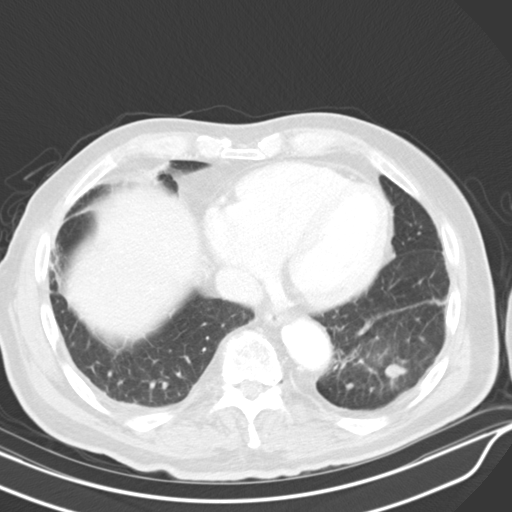
One axial slice (208 of 319, counting up from the lowest) of a chest CT acquired at 130 kVp with the B30s kernel; the image is 373 mm wide and the slice is 4.00 mm thick.
Pulmonary nodule outlined by all four readers; box left=384, top=363, right=407, bottom=382 (the union of the readers' outlines on this slice); the four outlines give a longest diameter on this slice between 14.1 and 16.8 mm. Ratings across the readers, for the whole nodule: texture from 3/5 (part-solid) to 5/5 (solid) across the four readers; margin from 2/5 to 4/5 across the four readers; sphericity from 2/5 to 4/5 across the four readers; calcification absent from all four readers; internal structure soft tissue from all four readers; subtlety from 4/5 to 5/5 across the four readers; malignancy likelihood rated between 3 and 4 out of 5 by the four readers. Scale key (1–5): texture non-solid→solid, margin indistinct→circumscribed, sphericity linear→round, subtlety extremely subtle→obvious, malignancy likelihood highly unlikely→highly suspicious of cancer. Box edges are in pixels from the top-left corner of the image.